Axial slice 240 of 321 of a chest CT (slice 1 is the lowest), reconstructed with the D kernel at 120 kVp; 2.00 mm slice thickness and 285 mm image width.
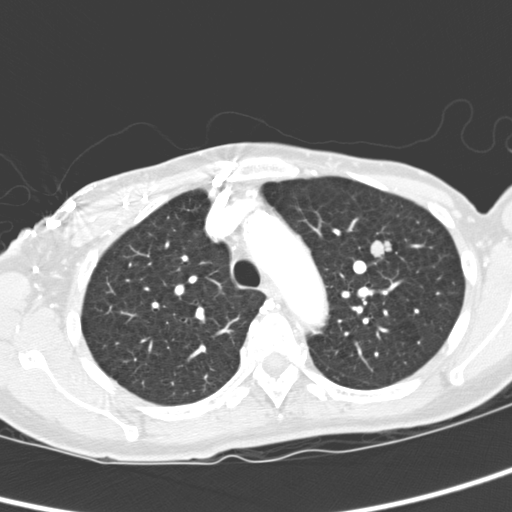
Pulmonary nodule, outlined by all four readers. Box on this slice left=369, top=239, right=392, bottom=259, the union of the readers' outlines on this slice; longest diameter on this slice 11.3–13.3 mm across the four outlines. Ratings across the readers, for the whole nodule: texture 5/5 (solid) from all four readers; margin 5/5 (circumscribed) from all four readers; sphericity from 4/5 to 5/5 (round) across the four readers; calcification absent from all four readers; internal structure soft tissue, all four readers agreeing; subtlety 5/5, all four readers agreeing; malignancy likelihood 2–5/5 (the readers disagree). Scale key (1–5): texture non-solid→solid, margin indistinct→circumscribed, sphericity linear→round, subtlety extremely subtle→obvious, malignancy likelihood highly unlikely→highly suspicious of cancer. Box edges are in pixels from the top-left corner of the image.